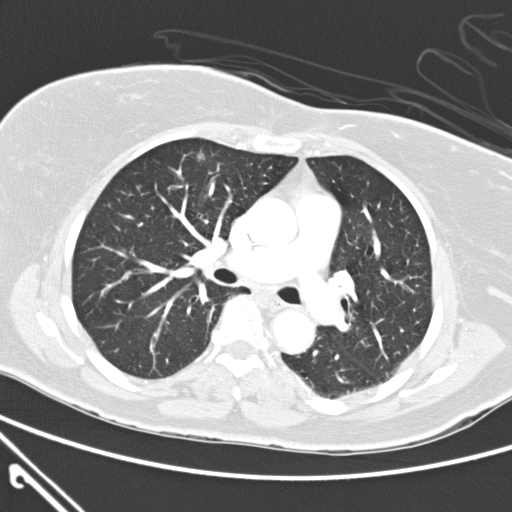
Axial chest CT slice 160 of 300 (counted from the lowest slice); tube voltage 120 kVp, convolution kernel D; slices 2.00 mm thick, image width 323 mm.
Pulmonary nodule, outlined by three of the four readers. Box on this slice left=195, top=150, right=205, bottom=161, the union of the readers' outlines on this slice; median longest diameter on this slice 6.5 mm (readers' outlines 6.5–7.7 mm). Ratings, median across the readers with their spread, for the whole nodule: median texture 5/5 (solid) (readers ranged 4/5 to 5/5 (solid)); median margin 4/5 (readers ranged 3/5 to 4/5); sphericity 4/5, all three readers agreeing; calcification absent, all three readers agreeing; internal structure soft tissue, all three readers agreeing; median subtlety 3/5 (readers ranged 3–5); median malignancy likelihood 3/5 (readers ranged 2–4). Scale key (1–5): texture non-solid→solid, margin indistinct→circumscribed, sphericity linear→round, subtlety extremely subtle→obvious, malignancy likelihood highly unlikely→highly suspicious of cancer. Box edges are in pixels from the top-left corner of the image.